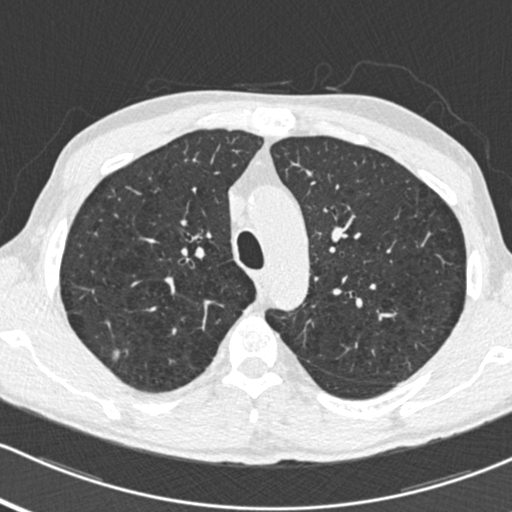
This is axial slice 369 of 483 (slice 1 is the lowest) of a chest CT; the image is 316 mm wide and the slice is 0.75 mm thick. Pulmonary nodule at left=112, top=349, right=121, bottom=361 (box = the union of the readers' outlines on this slice), outlined by three of the four readers; longest diameter on this slice 7.6–7.8 mm across the three outlines. The readers' ratings, as ranges where they differ, for the whole nodule: texture from 2/5 to 3/5 (part-solid) across the three readers; margin from 1/5 (indistinct) to 2/5 across the three readers; sphericity from 3/5 (ovoid) to 4/5 across the three readers; calcification absent, all three readers agreeing; internal structure soft tissue, all three readers agreeing; subtlety 2–4/5 (the readers disagree); malignancy likelihood rated between 3 and 5 out of 5 by the three readers. Scale key (1–5): texture non-solid→solid, margin indistinct→circumscribed, sphericity linear→round, subtlety extremely subtle→obvious, malignancy likelihood highly unlikely→highly suspicious of cancer. Box edges are in pixels from the top-left corner of the image.
Scan settings: 120 kVp, B30f reconstruction kernel.